Axial chest CT slice 58 of 121 (counted from the lowest slice); tube voltage 130 kVp, convolution kernel B31s; slices 3.00 mm thick, image width 314 mm.
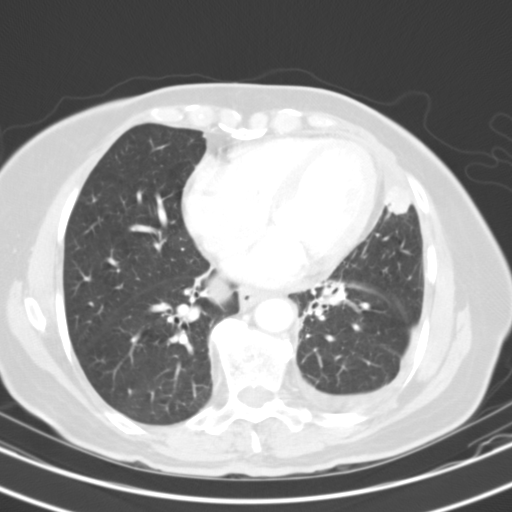
Pulmonary nodule, outlined by two of the four readers. Box on this slice left=384, top=187, right=413, bottom=215, the union of the readers' outlines on this slice; longest diameter on this slice 18.1–18.4 mm across the two outlines. Ratings across the readers, for the whole nodule: texture 5/5 (solid), both readers agreeing; margin from 3/5 to 4/5 across the two readers; sphericity from 4/5 to 5/5 (round) across the two readers; calcification absent, both readers agreeing; internal structure soft tissue from both readers; subtlety 3–5/5 (the readers disagree); malignancy likelihood rated between 3 and 4 out of 5 by the two readers. Scale key (1–5): texture non-solid→solid, margin indistinct→circumscribed, sphericity linear→round, subtlety extremely subtle→obvious, malignancy likelihood highly unlikely→highly suspicious of cancer. Box edges are in pixels from the top-left corner of the image.